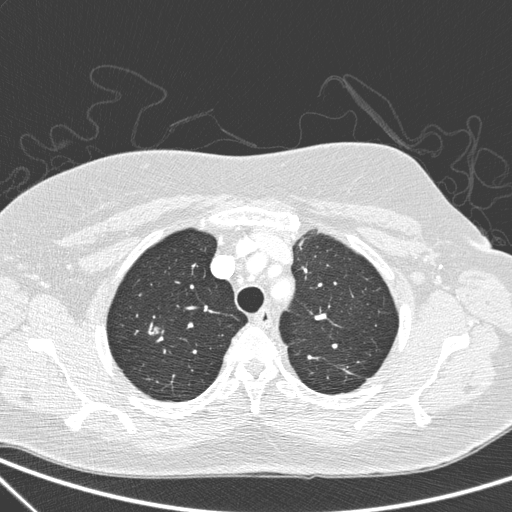
Axial chest CT slice 227 of 266 (counted from the lowest slice); tube voltage 120 kVp, convolution kernel D; slices 1.00 mm thick, image width 342 mm.
Pulmonary nodule, outlined by all four readers. Box on this slice left=152, top=326, right=160, bottom=335, the union of the readers' outlines on this slice; longest diameter on this slice 5.7 mm on average over the four outlines (5.2–6.7 mm). Ratings, by the readers' most common answer with dissent counted, for the whole nodule: texture 5/5 (solid) from all four readers; margin 3/5 by two of four readers; the rest gave 2/5 (one), 5/5 (circumscribed) (one); sphericity 4/5 by two of four readers; the rest gave 3/5 (ovoid) (one), 5/5 (round) (one); calcification absent, all four readers agreeing; internal structure soft tissue from all four readers; subtlety 5/5 from all four readers; malignancy likelihood 5/5 by three of four readers; the rest gave 2/5 (one). Scale key (1–5): texture non-solid→solid, margin indistinct→circumscribed, sphericity linear→round, subtlety extremely subtle→obvious, malignancy likelihood highly unlikely→highly suspicious of cancer. Box edges are in pixels from the top-left corner of the image.